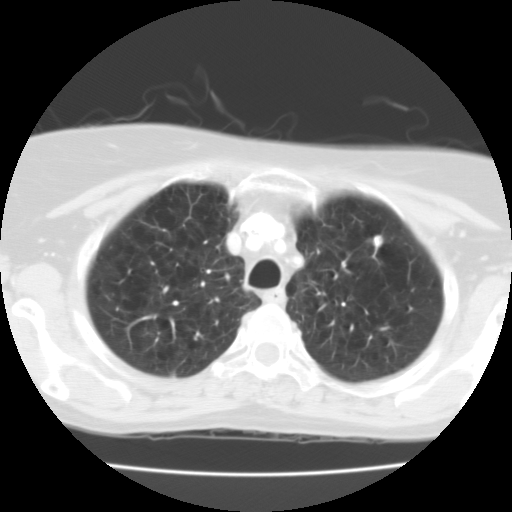
Chest CT, axial plane, 135 kVp, kernel FC01. Slice 85/109 from the bottom of the scan; thickness 3.00 mm; image width 314 mm.
Pulmonary nodule outlined by all four readers; box left=373, top=236, right=383, bottom=247 (the union of the readers' outlines on this slice); median longest diameter on this slice 7.0 mm (readers' outlines 5.1–7.5 mm). Ratings, median across the readers with their spread, for the whole nodule: texture 5/5 (solid), all four readers agreeing; margin 5/5 (circumscribed) from all four readers; median sphericity 4.5/5 (readers ranged 4/5 to 5/5 (round)); calcification: solid calcification (three), absent (one); internal structure soft tissue from all four readers; subtlety 5/5, all four readers agreeing; median malignancy likelihood 1/5 (readers ranged 1–3). Scale key (1–5): texture non-solid→solid, margin indistinct→circumscribed, sphericity linear→round, subtlety extremely subtle→obvious, malignancy likelihood highly unlikely→highly suspicious of cancer. Box edges are in pixels from the top-left corner of the image.